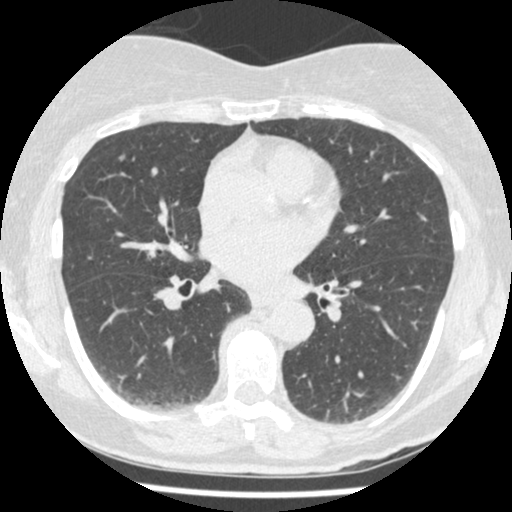
Axial slice 245 of 465 of a chest CT (slice 1 is the lowest), reconstructed with the STANDARD kernel at 120 kVp; 1.25 mm slice thickness and 300 mm image width.
Pulmonary nodule at left=118, top=153, right=126, bottom=163 (box = the union of the readers' outlines on this slice), outlined by two of the four readers; median longest diameter on this slice 6.2 mm (readers' outlines 5.8–6.6 mm). Ratings, median across the readers with their spread, for the whole nodule: texture 5/5 (solid), both readers agreeing; median margin 4.5/5 (readers ranged 4/5 to 5/5 (circumscribed)); median sphericity 4/5 (readers ranged 3/5 (ovoid) to 5/5 (round)); calcification absent from both readers; internal structure soft tissue, both readers agreeing; subtlety 4/5 from both readers; malignancy likelihood 3/5 from both readers. Scale key (1–5): texture non-solid→solid, margin indistinct→circumscribed, sphericity linear→round, subtlety extremely subtle→obvious, malignancy likelihood highly unlikely→highly suspicious of cancer. Box edges are in pixels from the top-left corner of the image.